Chest CT, axial plane, 130 kVp, kernel B30s. Slice 229/319 from the bottom of the scan; thickness 4.00 mm; image width 373 mm.
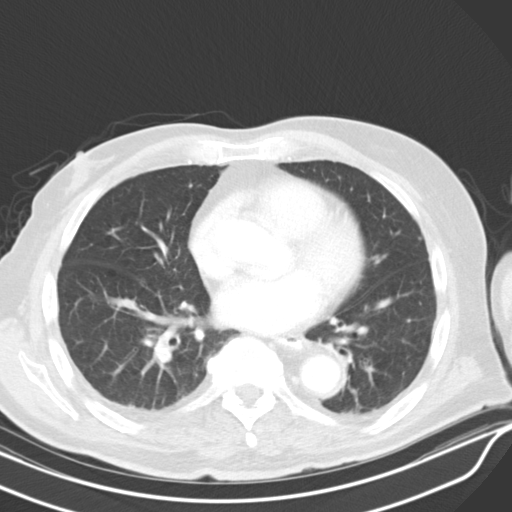
Two pulmonary nodules on this slice, listed from the image's left to its right. (1) Pulmonary nodule, outlined by one of the four readers. Box on this slice left=330, top=317, right=338, bottom=324, that reader's outline on this slice; longest diameter on this slice 6.2 mm. That reader's ratings, for the whole nodule: texture 4/5; margin 2/5; sphericity 2/5; calcification absent; internal structure soft tissue; subtlety 3/5; malignancy likelihood 3/5. (2) Pulmonary nodule, outlined by one of the four readers. Box on this slice left=417, top=236, right=422, bottom=241, that reader's outline on this slice; longest diameter on this slice 4.7 mm. Ratings by that reader, for the whole nodule: texture 3/5 (part-solid); margin 3/5; sphericity 2/5; calcification absent; internal structure soft tissue; subtlety 3/5; malignancy likelihood 1/5. Scale key (1–5): texture non-solid→solid, margin indistinct→circumscribed, sphericity linear→round, subtlety extremely subtle→obvious, malignancy likelihood highly unlikely→highly suspicious of cancer. Box edges are in pixels from the top-left corner of the image.